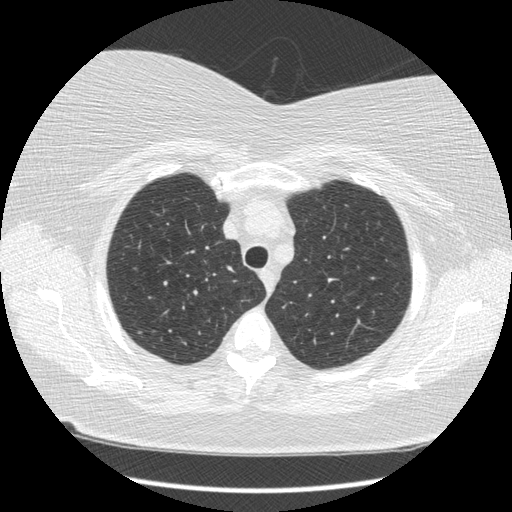
Axial chest CT slice 383 of 481 (counted from the lowest slice); 1.25 mm thick, image width 360 mm. Pulmonary nodule, outlined by one of the four readers. Box on this slice left=138, top=331, right=143, bottom=334, that reader's outline on this slice; longest diameter on this slice 3.8 mm. Ratings by that reader, for the whole nodule: texture 4/5; margin 5/5 (circumscribed); sphericity 4/5; calcification absent; internal structure soft tissue; subtlety 5/5; malignancy likelihood 3/5. Scale key (1–5): texture non-solid→solid, margin indistinct→circumscribed, sphericity linear→round, subtlety extremely subtle→obvious, malignancy likelihood highly unlikely→highly suspicious of cancer. Box edges are in pixels from the top-left corner of the image.
Tube voltage 120 kVp; convolution kernel STANDARD.